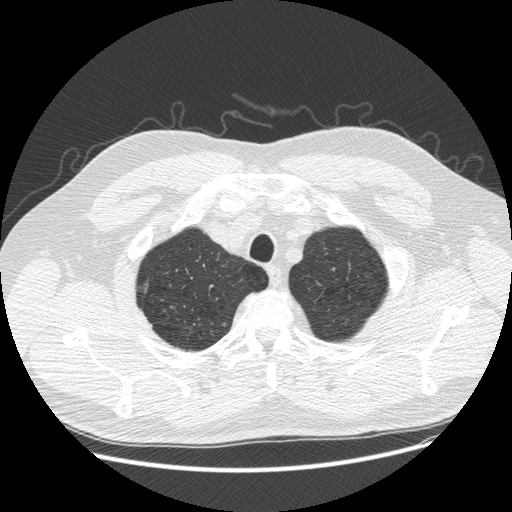
This is axial slice 421 of 481 (slice 1 is the lowest) of a chest CT; the image is 380 mm wide and the slice is 1.25 mm thick. Pulmonary nodule, outlined by two of the four readers, one of them on this slice. Box on this slice left=137, top=280, right=147, bottom=292, the one reader's outline on this slice; longest diameter on this slice 10.0 mm. The readers' prevailing ratings and who disagreed, for the whole nodule: texture 1/5 (non-solid) from both readers; margin split among the readers: 1/5 (indistinct) (one), 2/5 (one); sphericity split among the readers: 3/5 (ovoid) (one), 5/5 (round) (one); calcification absent, both readers agreeing; internal structure soft tissue, both readers agreeing; subtlety split among the readers: 1/5 (one), 2/5 (one); malignancy likelihood split among the readers: 2/5 (one), 4/5 (one). Scale key (1–5): texture non-solid→solid, margin indistinct→circumscribed, sphericity linear→round, subtlety extremely subtle→obvious, malignancy likelihood highly unlikely→highly suspicious of cancer. Box edges are in pixels from the top-left corner of the image.
Scan settings: 120 kVp, STANDARD reconstruction kernel.